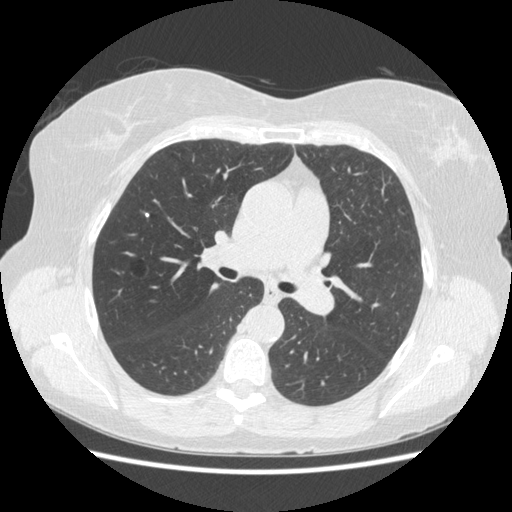
Slice 288/487 of a chest CT, counting up from the lowest; image width 360 mm, slice thickness 1.25 mm. Pulmonary nodule at left=145, top=213, right=149, bottom=217 (box = that reader's outline on this slice), outlined by one of the four readers; longest diameter on this slice 3.1 mm. That reader's ratings, for the whole nodule: texture 5/5 (solid); margin 5/5 (circumscribed); sphericity 5/5 (round); calcification solid calcification; internal structure soft tissue; subtlety 3/5; malignancy likelihood 1/5. Scale key (1–5): texture non-solid→solid, margin indistinct→circumscribed, sphericity linear→round, subtlety extremely subtle→obvious, malignancy likelihood highly unlikely→highly suspicious of cancer. Box edges are in pixels from the top-left corner of the image.
Scan settings: 120 kVp, STANDARD reconstruction kernel.